Axial slice 201 of 368 of a chest CT (slice 1 is the lowest), reconstructed with the B70f kernel at 120 kVp; 2.00 mm slice thickness and 319 mm image width.
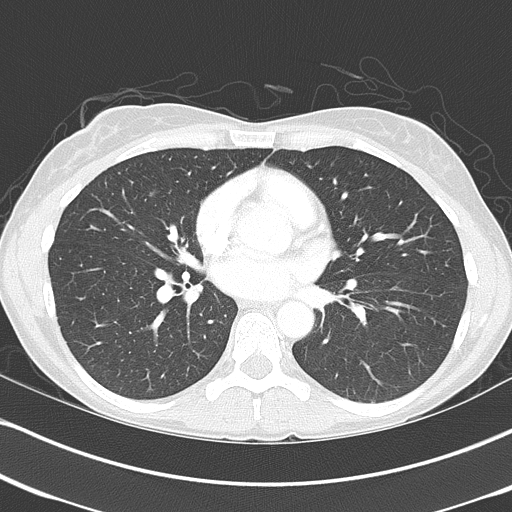
Pulmonary nodule outlined by all four readers, one of them on this slice; box left=149, top=192, right=154, bottom=197 (the one reader's outline on this slice); longest diameter on this slice 3.6 mm. The readers' prevailing ratings and who disagreed, for the whole nodule: texture 5/5 (solid) by three of four readers; the rest gave 4/5 (one); margin 5/5 (circumscribed) by two of four readers; the rest gave 3/5 (one), 4/5 (one); sphericity split among the readers: 2/5 (two), 3/5 (ovoid) (two); calcification absent by two of four readers, non-central calcification (one), solid calcification (one); internal structure soft tissue from all four readers; subtlety 5/5 from all four readers; malignancy likelihood 4/5 by two of four readers; the rest gave 2/5 (one), 3/5 (one). Scale key (1–5): texture non-solid→solid, margin indistinct→circumscribed, sphericity linear→round, subtlety extremely subtle→obvious, malignancy likelihood highly unlikely→highly suspicious of cancer. Box edges are in pixels from the top-left corner of the image.